One axial slice (98 of 141, counting up from the lowest) of a chest CT acquired at 120 kVp with the STANDARD kernel; the image is 300 mm wide and the slice is 2.50 mm thick.
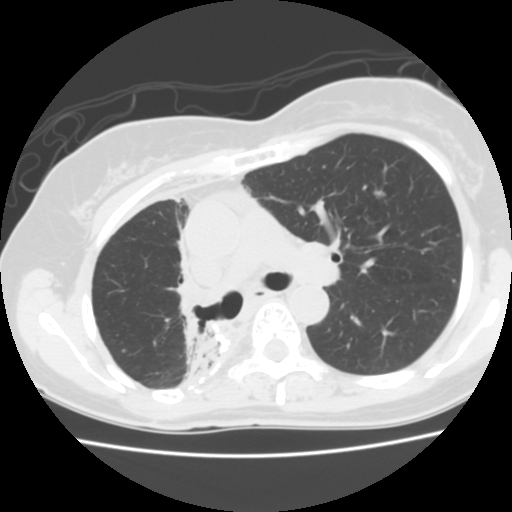
Pulmonary nodule, outlined by all four readers. Box on this slice left=373, top=190, right=387, bottom=200, the union of the readers' outlines on this slice; longest diameter on this slice 7.5 mm on average over the four outlines (5.8–8.7 mm). Ratings, by the readers' most common answer with dissent counted, for the whole nodule: texture split among the readers: 4/5 (two), 5/5 (solid) (two); margin 5/5 (circumscribed) by two of four readers; the rest gave 1/5 (indistinct) (one), 3/5 (one); sphericity 4/5 by three of four readers; the rest gave 5/5 (round) (one); calcification absent, all four readers agreeing; internal structure soft tissue, all four readers agreeing; subtlety 3/5 by two of four readers; the rest gave 4/5 (one), 5/5 (one); malignancy likelihood 3/5 by three of four readers; the rest gave 2/5 (one). Scale key (1–5): texture non-solid→solid, margin indistinct→circumscribed, sphericity linear→round, subtlety extremely subtle→obvious, malignancy likelihood highly unlikely→highly suspicious of cancer. Box edges are in pixels from the top-left corner of the image.